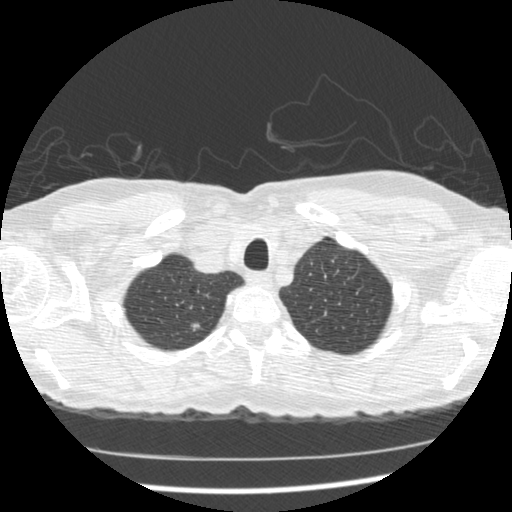
Axial chest CT slice 398 of 449 (counted from the lowest slice); tube voltage 120 kVp, convolution kernel STANDARD; slices 1.25 mm thick, image width 320 mm.
Pulmonary nodule, outlined by two of the four readers. Box on this slice left=190, top=323, right=201, bottom=330, the union of the readers' outlines on this slice; longest diameter on this slice 7.3 mm across the two outlines. The readers' ratings, as ranges where they differ, for the whole nodule: texture 3/5 (part-solid) from both readers; margin from 3/5 to 4/5 across the two readers; sphericity from 2/5 to 4/5 across the two readers; calcification absent, both readers agreeing; internal structure split among the readers: soft tissue (one), air (one); subtlety 3/5, both readers agreeing; malignancy likelihood rated between 3 and 4 out of 5 by the two readers. Scale key (1–5): texture non-solid→solid, margin indistinct→circumscribed, sphericity linear→round, subtlety extremely subtle→obvious, malignancy likelihood highly unlikely→highly suspicious of cancer. Box edges are in pixels from the top-left corner of the image.